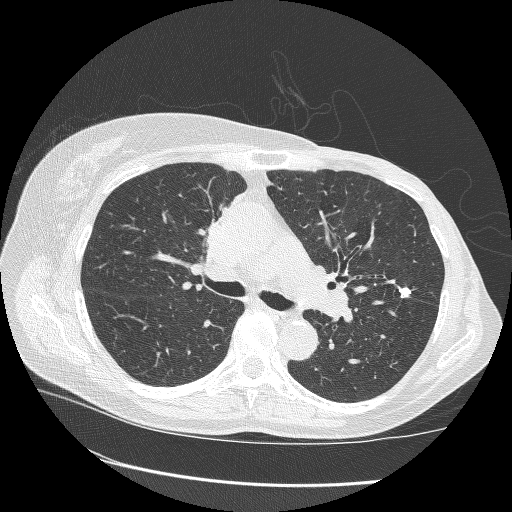
One axial slice (180 of 265, counting up from the lowest) of a chest CT acquired at 120 kVp with the BONE kernel; the image is 340 mm wide and the slice is 1.25 mm thick.
Pulmonary nodule at left=398, top=287, right=412, bottom=299 (box = the union of the readers' outlines on this slice), outlined by all four readers; longest diameter on this slice 8.9 mm on average over the four outlines (8.4–9.5 mm). The readers' prevailing ratings and who disagreed, for the whole nodule: texture 5/5 (solid), all four readers agreeing; margin 5/5 (circumscribed) by three of four readers; the rest gave 4/5 (one); sphericity 3/5 (ovoid) by two of four readers; the rest gave 4/5 (one), 5/5 (round) (one); calcification solid calcification by three of four readers, absent (one); internal structure soft tissue, all four readers agreeing; subtlety split among the readers: 4/5 (two), 5/5 (two); most readers (three of four) put malignancy likelihood at 1/5, others 4/5 (one). Scale key (1–5): texture non-solid→solid, margin indistinct→circumscribed, sphericity linear→round, subtlety extremely subtle→obvious, malignancy likelihood highly unlikely→highly suspicious of cancer. Box edges are in pixels from the top-left corner of the image.